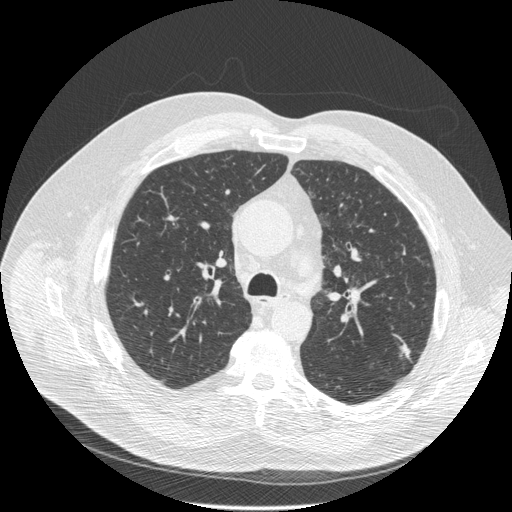
Chest CT, axial plane, 120 kVp, kernel STANDARD. Slice 328/516 from the bottom of the scan; thickness 1.25 mm; image width 420 mm.
Pulmonary nodule outlined by three of the four readers, two of them on this slice; box left=400, top=344, right=410, bottom=358 (the union of the readers' outlines on this slice); the two outlines give a longest diameter on this slice between 10.0 and 12.5 mm. The readers' ratings, as ranges where they differ, for the whole nodule: texture from 3/5 (part-solid) to 5/5 (solid) across the three readers; margin from 3/5 to 4/5 across the three readers; sphericity 2/5 from all three readers; calcification absent from all three readers; internal structure soft tissue, all three readers agreeing; subtlety 5/5 from all three readers; malignancy likelihood 4/5, all three readers agreeing. Scale key (1–5): texture non-solid→solid, margin indistinct→circumscribed, sphericity linear→round, subtlety extremely subtle→obvious, malignancy likelihood highly unlikely→highly suspicious of cancer. Box edges are in pixels from the top-left corner of the image.